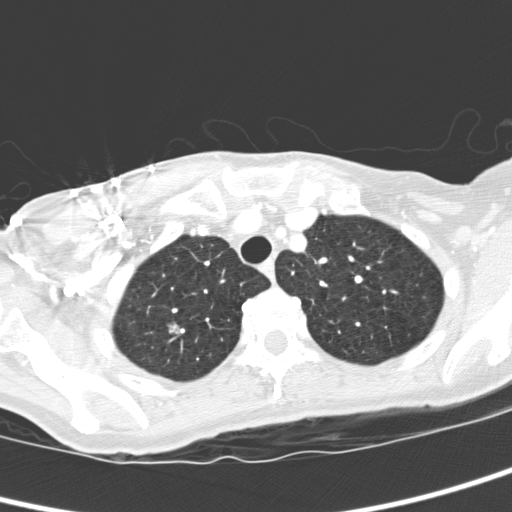
Axial chest CT slice 270 of 321 (counted from the lowest slice); 2.00 mm thick, image width 285 mm. Pulmonary nodule outlined by all four readers; box left=165, top=322, right=180, bottom=334 (the union of the readers' outlines on this slice); median longest diameter on this slice 8.0 mm (readers' outlines 5.9–9.3 mm). Median ratings and the readers' spread, for the whole nodule: texture 5/5 (solid), all four readers agreeing; margin 5/5 (circumscribed) at the median of four readers, spread 4/5 to 5/5 (circumscribed); sphericity 4/5 at the median of four readers, spread 3/5 (ovoid) to 4/5; calcification absent from all four readers; internal structure soft tissue from all four readers; median subtlety 4.5/5 (readers ranged 4–5); median malignancy likelihood 3.5/5 (readers ranged 3–5). Scale key (1–5): texture non-solid→solid, margin indistinct→circumscribed, sphericity linear→round, subtlety extremely subtle→obvious, malignancy likelihood highly unlikely→highly suspicious of cancer. Box edges are in pixels from the top-left corner of the image.
Tube voltage 120 kVp; convolution kernel D.